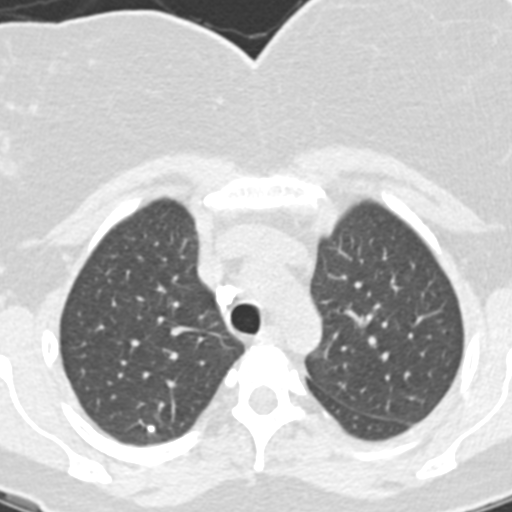
Slice 145/331 of a chest CT, counting up from the lowest; image width 254 mm, slice thickness 1.25 mm. Pulmonary nodule outlined by all four readers; box left=147, top=424, right=156, bottom=434 (the union of the readers' outlines on this slice); longest diameter on this slice 4.4 mm on average over the four outlines (3.6–5.8 mm). Ratings, by the readers' most common answer with dissent counted, for the whole nodule: texture 5/5 (solid), all four readers agreeing; margin 5/5 (circumscribed) from all four readers; most readers (three of four) put sphericity at 5/5 (round), others 4/5 (one); calcification solid calcification by three of four readers, central calcification (one); internal structure soft tissue, all four readers agreeing; most readers (three of four) put subtlety at 5/5, others 4/5 (one); malignancy likelihood 1/5 from all four readers. Scale key (1–5): texture non-solid→solid, margin indistinct→circumscribed, sphericity linear→round, subtlety extremely subtle→obvious, malignancy likelihood highly unlikely→highly suspicious of cancer. Box edges are in pixels from the top-left corner of the image.
Scan settings: 130 kVp, B20s reconstruction kernel.